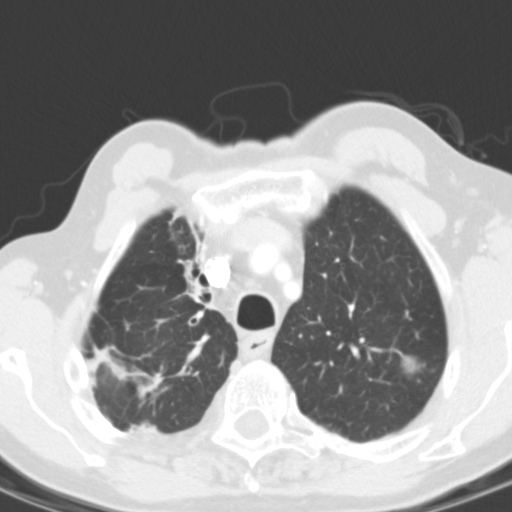
Axial chest CT slice 101 of 127 (counted from the lowest slice); 3.00 mm thick, image width 275 mm. Pulmonary nodule at left=399, top=352, right=423, bottom=379 (box = the union of the readers' outlines on this slice), outlined by all four readers; longest diameter on this slice 12.6 mm on average over the four outlines (11.8–13.8 mm). The readers' prevailing ratings and who disagreed, for the whole nodule: texture 5/5 (solid) by three of four readers; the rest gave 4/5 (one); margin split among the readers: 2/5 (one), 3/5 (one), 4/5 (one), 5/5 (circumscribed) (one); most readers (three of four) put sphericity at 4/5, others 3/5 (ovoid) (one); calcification absent, all four readers agreeing; internal structure soft tissue, all four readers agreeing; most readers (three of four) put subtlety at 5/5, others 4/5 (one); malignancy likelihood split among the readers: 2/5 (one), 3/5 (one), 4/5 (one), 5/5 (one). Scale key (1–5): texture non-solid→solid, margin indistinct→circumscribed, sphericity linear→round, subtlety extremely subtle→obvious, malignancy likelihood highly unlikely→highly suspicious of cancer. Box edges are in pixels from the top-left corner of the image.
Tube voltage 120 kVp; convolution kernel B31f.